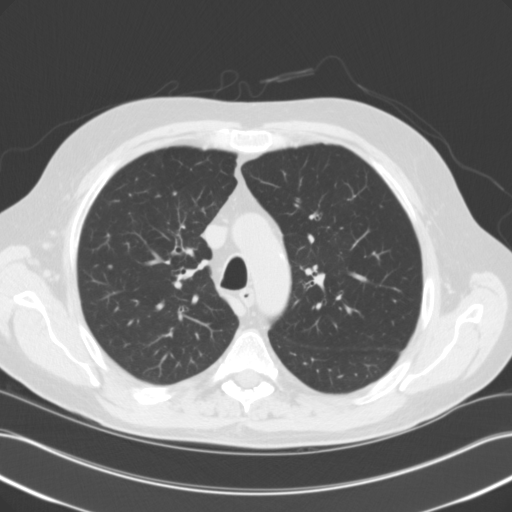
Slice 85/118 of a chest CT, counting up from the lowest; image width 362 mm, slice thickness 3.00 mm. Pulmonary nodule at left=107, top=264, right=113, bottom=270 (box = that reader's outline on this slice), outlined by one of the four readers; longest diameter on this slice 4.5 mm. Ratings by that reader, for the whole nodule: texture 5/5 (solid); margin 4/5; sphericity 5/5 (round); calcification absent; internal structure soft tissue; subtlety 5/5; malignancy likelihood 3/5. Scale key (1–5): texture non-solid→solid, margin indistinct→circumscribed, sphericity linear→round, subtlety extremely subtle→obvious, malignancy likelihood highly unlikely→highly suspicious of cancer. Box edges are in pixels from the top-left corner of the image.
Tube voltage 120 kVp; convolution kernel B31f.